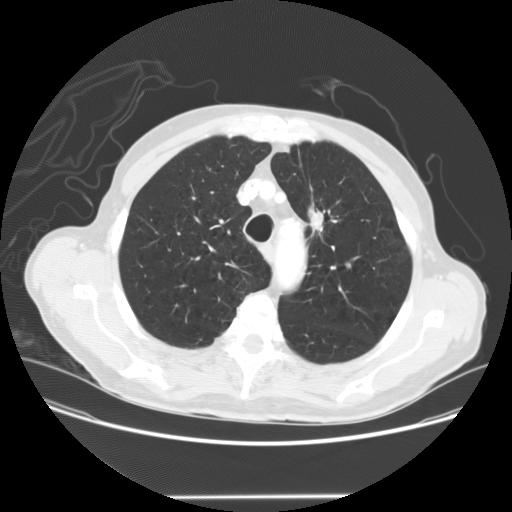
Slice 116/147 of a chest CT, counting up from the lowest; image width 400 mm, slice thickness 2.50 mm. Pulmonary nodule outlined by all four readers; box left=307, top=205, right=325, bottom=238 (the union of the readers' outlines on this slice); the four outlines give a longest diameter on this slice between 20.6 and 26.0 mm. Ratings across the readers, for the whole nodule: texture from 3/5 (part-solid) to 5/5 (solid) across the four readers; margin from 2/5 to 5/5 (circumscribed) across the four readers; sphericity 3/5 (ovoid), all four readers agreeing; calcification absent from all four readers; internal structure soft tissue from all four readers; subtlety from 4/5 to 5/5 across the four readers; malignancy likelihood rated between 3 and 5 out of 5 by the four readers. Scale key (1–5): texture non-solid→solid, margin indistinct→circumscribed, sphericity linear→round, subtlety extremely subtle→obvious, malignancy likelihood highly unlikely→highly suspicious of cancer. Box edges are in pixels from the top-left corner of the image.
Scan settings: 120 kVp, STANDARD reconstruction kernel.